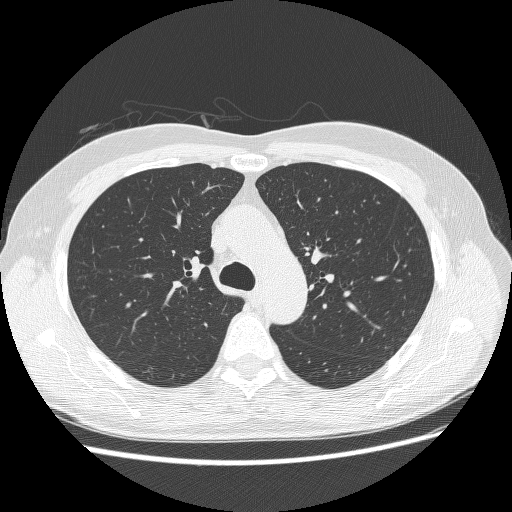
Axial chest CT slice 194 of 280 (counted from the lowest slice); 1.25 mm thick, image width 360 mm. No nodule of 3 mm or larger was outlined by any of the four readers on this slice.
Acquired at 120 kVp and reconstructed with the BONE kernel.